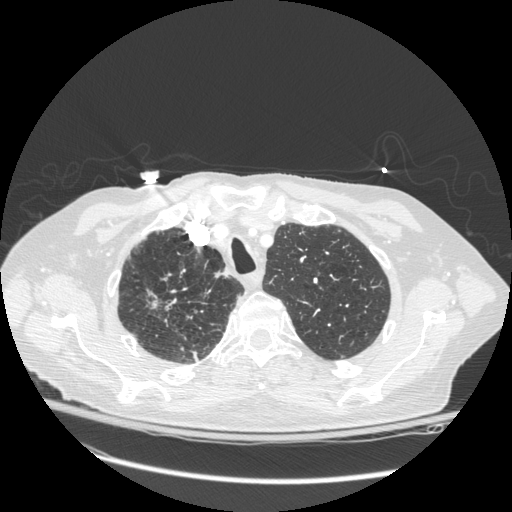
Chest CT, axial plane, 120 kVp, kernel STANDARD. Slice 222/272 from the bottom of the scan; thickness 1.25 mm; image width 380 mm.
Pulmonary nodule outlined by all four readers; box left=147, top=290, right=160, bottom=309 (the union of the readers' outlines on this slice); median longest diameter on this slice 7.2 mm (readers' outlines 4.8–13.9 mm). Median ratings and the readers' spread, for the whole nodule: texture 5/5 (solid), all four readers agreeing; median margin 3/5 (readers ranged 3/5 to 5/5 (circumscribed)); sphericity 3/5 (ovoid) at the median of four readers, spread 3/5 (ovoid) to 4/5; calcification absent, all four readers agreeing; internal structure soft tissue from all four readers; subtlety 5/5 from all four readers; median malignancy likelihood 5/5 (readers ranged 4–5). Scale key (1–5): texture non-solid→solid, margin indistinct→circumscribed, sphericity linear→round, subtlety extremely subtle→obvious, malignancy likelihood highly unlikely→highly suspicious of cancer. Box edges are in pixels from the top-left corner of the image.